Axial slice 77 of 113 of a chest CT (slice 1 is the lowest), reconstructed with the STANDARD kernel at 120 kVp; 2.50 mm slice thickness and 360 mm image width.
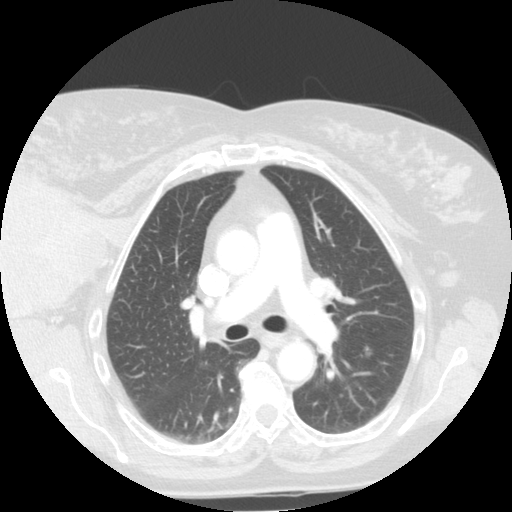
Pulmonary nodule, outlined by two of the four readers, one of them on this slice. Box on this slice left=363, top=345, right=371, bottom=357, the one reader's outline on this slice; longest diameter on this slice 9.1 mm. Ratings across the readers, for the whole nodule: texture 5/5 (solid), both readers agreeing; margin from 4/5 to 5/5 (circumscribed) across the two readers; sphericity from 3/5 (ovoid) to 4/5 across the two readers; calcification absent, both readers agreeing; internal structure soft tissue from both readers; subtlety 2–4/5 (the readers disagree); malignancy likelihood rated between 3 and 4 out of 5 by the two readers. Scale key (1–5): texture non-solid→solid, margin indistinct→circumscribed, sphericity linear→round, subtlety extremely subtle→obvious, malignancy likelihood highly unlikely→highly suspicious of cancer. Box edges are in pixels from the top-left corner of the image.